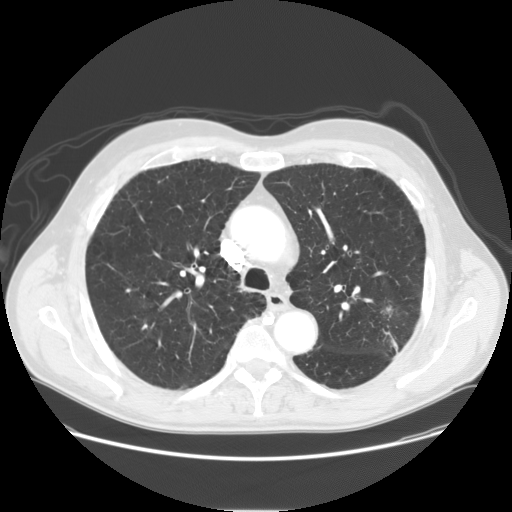
One axial slice (108 of 152, counting up from the lowest) of a chest CT acquired at 120 kVp with the STANDARD kernel; the image is 400 mm wide and the slice is 2.50 mm thick.
Pulmonary nodule at left=381, top=305, right=393, bottom=318 (box = the union of the readers' outlines on this slice), outlined by all four readers, two of them on this slice; the two outlines give a longest diameter on this slice between 7.0 and 10.9 mm. Ratings across the readers, for the whole nodule: texture from 4/5 to 5/5 (solid) across the four readers; margin from 3/5 to 4/5 across the four readers; sphericity from 3/5 (ovoid) to 5/5 (round) across the four readers; calcification absent from all four readers; internal structure soft tissue, all four readers agreeing; subtlety 5/5 from all four readers; malignancy likelihood 4–5/5 (the readers disagree). Scale key (1–5): texture non-solid→solid, margin indistinct→circumscribed, sphericity linear→round, subtlety extremely subtle→obvious, malignancy likelihood highly unlikely→highly suspicious of cancer. Box edges are in pixels from the top-left corner of the image.